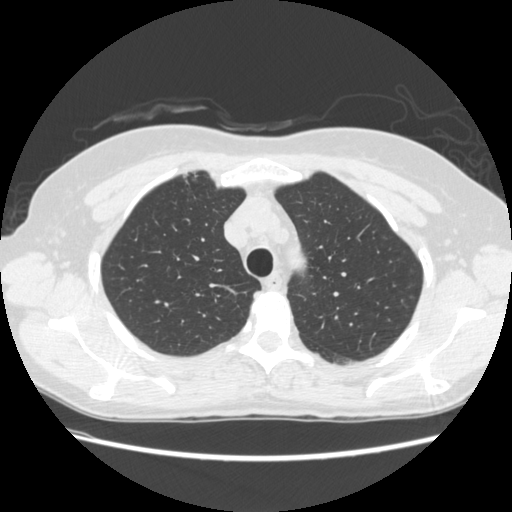
One axial slice (196 of 261, counting up from the lowest) of a chest CT acquired at 120 kVp with the STANDARD kernel; the image is 349 mm wide and the slice is 1.25 mm thick.
Pulmonary nodule at left=333, top=354, right=358, bottom=365 (box = the union of the readers' outlines on this slice), outlined by two of the four readers; median longest diameter on this slice 15.4 mm (readers' outlines 13.4–17.5 mm). Median ratings and the readers' spread, for the whole nodule: texture 1.5/5 at the median of two readers, spread 1/5 (non-solid) to 2/5; margin 1.5/5 at the median of two readers, spread 1/5 (indistinct) to 2/5; sphericity 4/5 at the median of two readers, spread 3/5 (ovoid) to 5/5 (round); calcification absent from both readers; internal structure soft tissue from both readers; median subtlety 1.5/5 (readers ranged 1–2); median malignancy likelihood 4.5/5 (readers ranged 4–5). Scale key (1–5): texture non-solid→solid, margin indistinct→circumscribed, sphericity linear→round, subtlety extremely subtle→obvious, malignancy likelihood highly unlikely→highly suspicious of cancer. Box edges are in pixels from the top-left corner of the image.